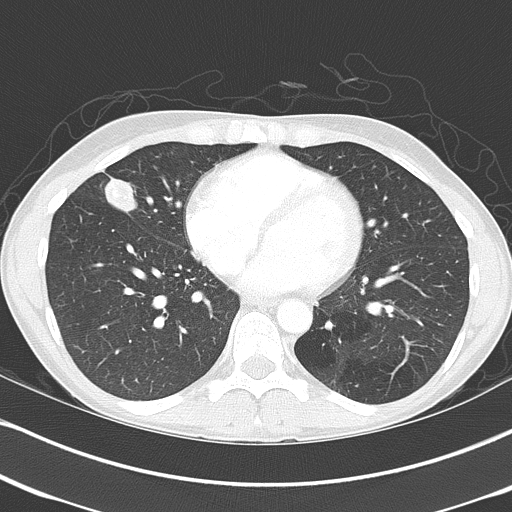
Axial slice 174 of 368 of a chest CT (slice 1 is the lowest), reconstructed with the B70f kernel at 120 kVp; 2.00 mm slice thickness and 319 mm image width.
Pulmonary nodule outlined by all four readers; box left=104, top=171, right=138, bottom=218 (the union of the readers' outlines on this slice); longest diameter on this slice 23.9–34.1 mm across the four outlines. Ratings across the readers, for the whole nodule: texture 5/5 (solid), all four readers agreeing; margin from 2/5 to 5/5 (circumscribed) across the four readers; sphericity from 2/5 to 3/5 (ovoid) across the four readers; calcification split among the readers: laminated calcification (one), absent (one), popcorn calcification (one), non-central calcification (one); internal structure soft tissue, all four readers agreeing; subtlety 5/5 from all four readers; malignancy likelihood from 1/5 to 5/5 across the four readers. Scale key (1–5): texture non-solid→solid, margin indistinct→circumscribed, sphericity linear→round, subtlety extremely subtle→obvious, malignancy likelihood highly unlikely→highly suspicious of cancer. Box edges are in pixels from the top-left corner of the image.